Axial slice 33 of 114 of a chest CT (slice 1 is the lowest), reconstructed with the STANDARD kernel at 120 kVp; 2.50 mm slice thickness and 360 mm image width.
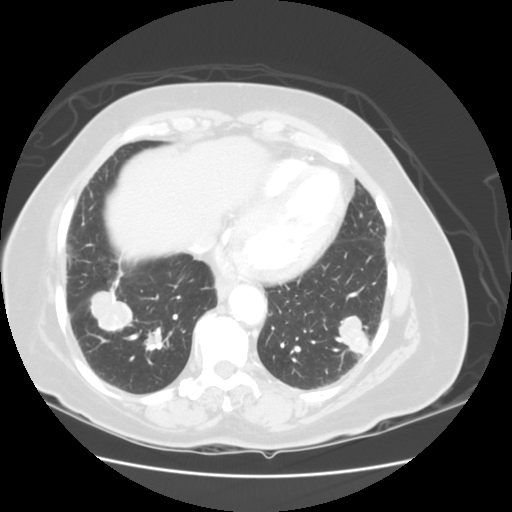
Two pulmonary nodules on this slice, listed from the image's left to its right. (1) Pulmonary nodule outlined by three of the four readers; box left=90, top=290, right=132, bottom=332 (the union of the readers' outlines on this slice); the three outlines give a longest diameter on this slice between 31.4 and 34.7 mm. Ratings across the readers, for the whole nodule: texture 5/5 (solid) from all three readers; margin from 4/5 to 5/5 (circumscribed) across the three readers; sphericity from 3/5 (ovoid) to 4/5 across the three readers; calcification absent, all three readers agreeing; internal structure soft tissue from all three readers; subtlety 5/5, all three readers agreeing; malignancy likelihood 3–5/5 (the readers disagree). (2) Pulmonary nodule outlined by two of the four readers; box left=338, top=314, right=369, bottom=354 (the union of the readers' outlines on this slice); median longest diameter on this slice 29.1 mm (readers' outlines 28.9–29.3 mm). Ratings, median across the readers with their spread, for the whole nodule: texture 5/5 (solid), both readers agreeing; margin 4/5, both readers agreeing; sphericity 3/5 (ovoid) from both readers; calcification absent from both readers; internal structure soft tissue, both readers agreeing; subtlety 5/5, both readers agreeing; malignancy likelihood 5/5, both readers agreeing. Scale key (1–5): texture non-solid→solid, margin indistinct→circumscribed, sphericity linear→round, subtlety extremely subtle→obvious, malignancy likelihood highly unlikely→highly suspicious of cancer. Box edges are in pixels from the top-left corner of the image.